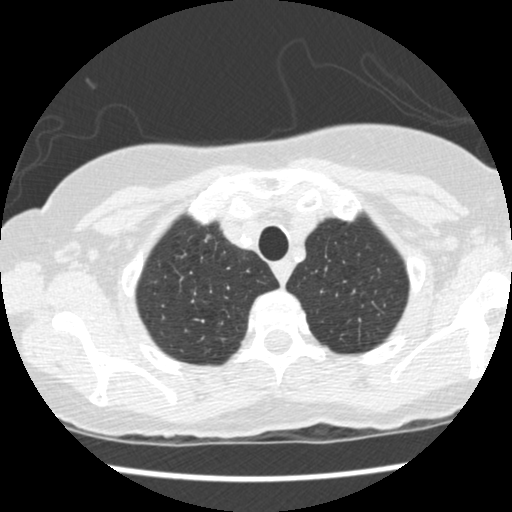
Slice 398/458 of a chest CT, counting up from the lowest; image width 300 mm, slice thickness 1.25 mm. Pulmonary nodule at left=204, top=234, right=213, bottom=241 (box = the union of the readers' outlines on this slice), outlined by all four readers, three of them on this slice; longest diameter on this slice 4.1–6.2 mm across the three outlines. The readers' ratings, as ranges where they differ, for the whole nodule: texture from 4/5 to 5/5 (solid) across the four readers; margin from 4/5 to 5/5 (circumscribed) across the four readers; sphericity from 3/5 (ovoid) to 5/5 (round) across the four readers; calcification absent from all four readers; internal structure soft tissue from all four readers; subtlety rated between 4 and 5 out of 5 by the four readers; malignancy likelihood rated between 2 and 4 out of 5 by the four readers. Scale key (1–5): texture non-solid→solid, margin indistinct→circumscribed, sphericity linear→round, subtlety extremely subtle→obvious, malignancy likelihood highly unlikely→highly suspicious of cancer. Box edges are in pixels from the top-left corner of the image.
Acquired at 120 kVp and reconstructed with the STANDARD kernel.